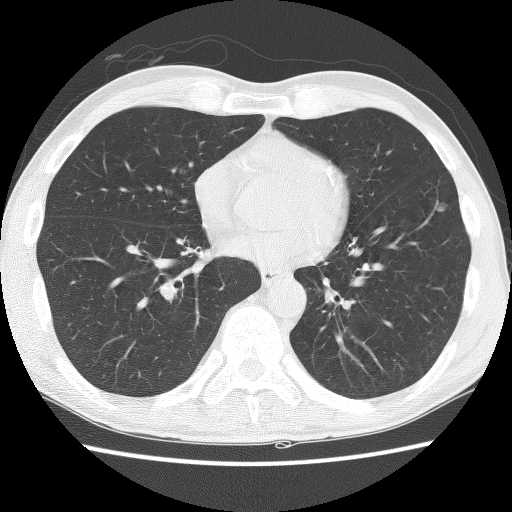
Axial slice 52 of 136 of a chest CT (slice 1 is the lowest), reconstructed with the BONE kernel at 140 kVp; 2.50 mm slice thickness and 331 mm image width.
Pulmonary nodule outlined by all four readers; box left=437, top=201, right=446, bottom=213 (the union of the readers' outlines on this slice); longest diameter on this slice 6.1–7.4 mm across the four outlines. The readers' ratings, as ranges where they differ, for the whole nodule: texture from 4/5 to 5/5 (solid) across the four readers; margin from 4/5 to 5/5 (circumscribed) across the four readers; sphericity from 3/5 (ovoid) to 4/5 across the four readers; calcification absent from all four readers; internal structure soft tissue, all four readers agreeing; subtlety from 4/5 to 5/5 across the four readers; malignancy likelihood 3–4/5 (the readers disagree). Scale key (1–5): texture non-solid→solid, margin indistinct→circumscribed, sphericity linear→round, subtlety extremely subtle→obvious, malignancy likelihood highly unlikely→highly suspicious of cancer. Box edges are in pixels from the top-left corner of the image.